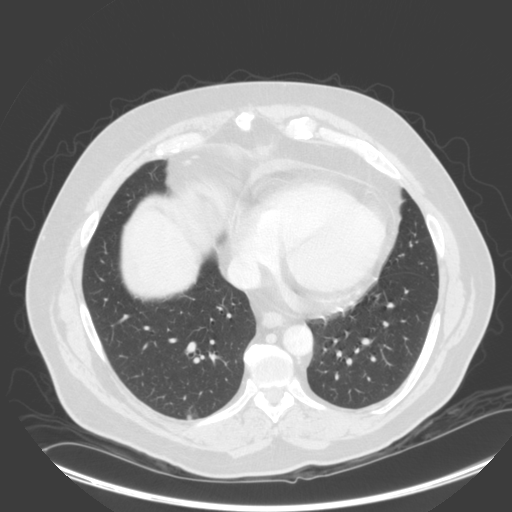
Slice 113/305 of a chest CT, counting up from the lowest; image width 427 mm, slice thickness 2.00 mm. Pulmonary nodule outlined by three of the four readers; box left=186, top=414, right=192, bottom=420 (the union of the readers' outlines on this slice); longest diameter on this slice 5.2 mm on average over the three outlines (4.7–6.0 mm). Ratings, by the readers' most common answer with dissent counted, for the whole nodule: texture 5/5 (solid) from all three readers; margin 5/5 (circumscribed) by two of three readers; the rest gave 4/5 (one); sphericity 4/5 from all three readers; calcification absent, all three readers agreeing; internal structure soft tissue from all three readers; most readers (two of three) put subtlety at 5/5, others 4/5 (one); malignancy likelihood 3/5 by two of three readers; the rest gave 2/5 (one). Scale key (1–5): texture non-solid→solid, margin indistinct→circumscribed, sphericity linear→round, subtlety extremely subtle→obvious, malignancy likelihood highly unlikely→highly suspicious of cancer. Box edges are in pixels from the top-left corner of the image.
Tube voltage 140 kVp; convolution kernel B.